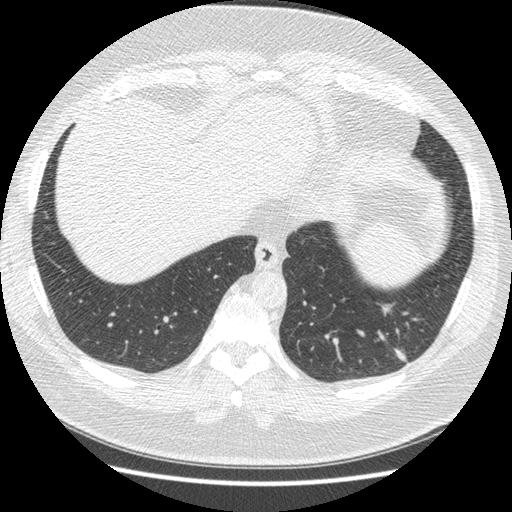
Axial slice 74 of 421 of a chest CT (slice 1 is the lowest), reconstructed with the STANDARD kernel at 120 kVp; 1.25 mm slice thickness and 360 mm image width.
Pulmonary nodule at left=383, top=303, right=407, bottom=362 (box = the union of the readers' outlines on this slice), outlined four times (the source holds four more outlines, not used); median longest diameter on this slice 10.7 mm (readers' outlines 8.2–43.8 mm). Median ratings and the readers' spread, for the whole nodule: median texture 5/5 (solid) (readers ranged 4/5 to 5/5 (solid)); margin 4/5 at the median of four readers, spread 3/5 to 4/5; median sphericity 2.5/5 (readers ranged 2/5 to 4/5); calcification absent, all four readers agreeing; internal structure soft tissue from all four readers; median subtlety 5/5 (readers ranged 4–5); malignancy likelihood 3.5/5 at the median of four readers, spread 2–5. Scale key (1–5): texture non-solid→solid, margin indistinct→circumscribed, sphericity linear→round, subtlety extremely subtle→obvious, malignancy likelihood highly unlikely→highly suspicious of cancer. Box edges are in pixels from the top-left corner of the image.